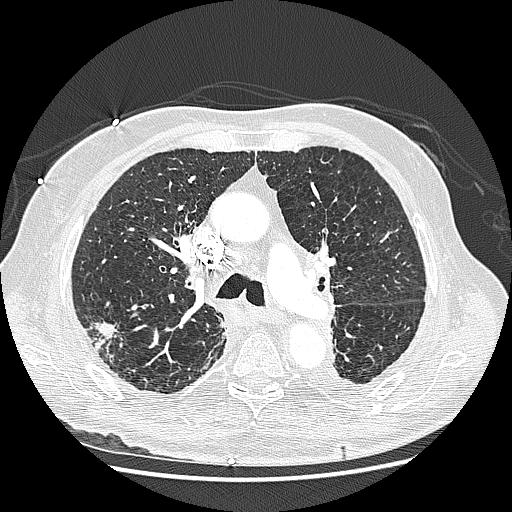
Chest CT, axial plane, 120 kVp, kernel LUNG. Slice 169/242 from the bottom of the scan; thickness 1.25 mm; image width 360 mm.
Pulmonary nodule at left=93, top=321, right=116, bottom=339 (box = the union of the readers' outlines on this slice), outlined by three of the four readers; longest diameter on this slice 12.3–16.9 mm across the three outlines. Ratings across the readers, for the whole nodule: texture 5/5 (solid), all three readers agreeing; margin from 3/5 to 5/5 (circumscribed) across the three readers; sphericity from 3/5 (ovoid) to 4/5 across the three readers; calcification absent, all three readers agreeing; internal structure soft tissue, all three readers agreeing; subtlety rated between 4 and 5 out of 5 by the three readers; malignancy likelihood from 4/5 to 5/5 across the three readers. Scale key (1–5): texture non-solid→solid, margin indistinct→circumscribed, sphericity linear→round, subtlety extremely subtle→obvious, malignancy likelihood highly unlikely→highly suspicious of cancer. Box edges are in pixels from the top-left corner of the image.